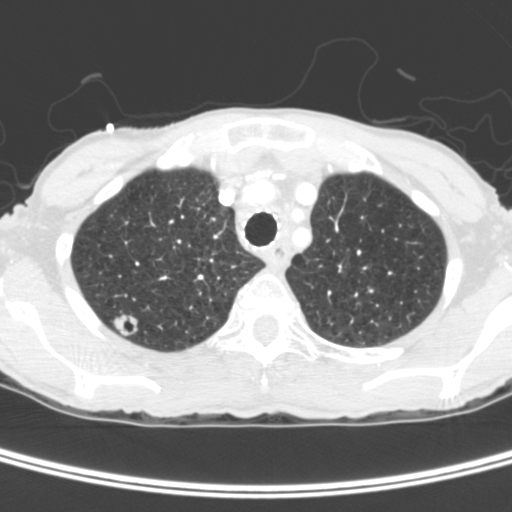
This is axial slice 320 of 400 (slice 1 is the lowest) of a chest CT; the image is 270 mm wide and the slice is 1.50 mm thick. Pulmonary nodule outlined by three of the four readers; box left=111, top=312, right=139, bottom=337 (the union of the readers' outlines on this slice); longest diameter on this slice 14.9 mm on average over the three outlines (14.7–15.3 mm). The readers' prevailing ratings and who disagreed, for the whole nodule: most readers (two of three) put texture at 5/5 (solid), others 3/5 (part-solid) (one); margin 4/5 from all three readers; sphericity 5/5 (round) by two of three readers; the rest gave 4/5 (one); calcification absent from all three readers; internal structure soft tissue by two of three readers, air (one); subtlety 5/5 from all three readers; most readers (two of three) put malignancy likelihood at 5/5, others 4/5 (one). Scale key (1–5): texture non-solid→solid, margin indistinct→circumscribed, sphericity linear→round, subtlety extremely subtle→obvious, malignancy likelihood highly unlikely→highly suspicious of cancer. Box edges are in pixels from the top-left corner of the image.
Tube voltage 120 kVp; convolution kernel C.